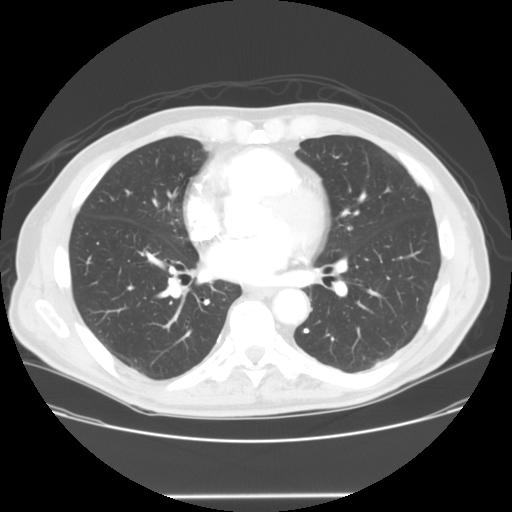
This is axial slice 62 of 128 (slice 1 is the lowest) of a chest CT; the image is 380 mm wide and the slice is 2.50 mm thick. Pulmonary nodule, outlined by two of the four readers. Box on this slice left=303, top=329, right=309, bottom=333, the union of the readers' outlines on this slice; the two outlines give a longest diameter on this slice between 3.7 and 4.7 mm. The readers' ratings, as ranges where they differ, for the whole nodule: texture 5/5 (solid), both readers agreeing; margin 5/5 (circumscribed), both readers agreeing; sphericity from 4/5 to 5/5 (round) across the two readers; calcification solid calcification, both readers agreeing; internal structure soft tissue, both readers agreeing; subtlety 5/5 from both readers; malignancy likelihood 1/5, both readers agreeing. Scale key (1–5): texture non-solid→solid, margin indistinct→circumscribed, sphericity linear→round, subtlety extremely subtle→obvious, malignancy likelihood highly unlikely→highly suspicious of cancer. Box edges are in pixels from the top-left corner of the image.
Tube voltage 120 kVp; convolution kernel STANDARD.